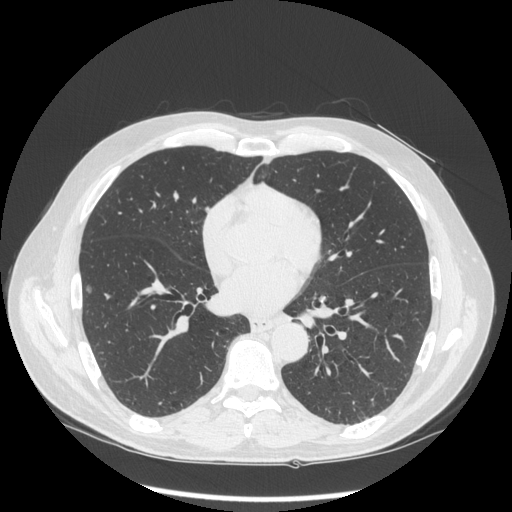
Axial slice 132 of 297 of a chest CT (slice 1 is the lowest), reconstructed with the STANDARD kernel at 120 kVp; 1.25 mm slice thickness and 403 mm image width.
Pulmonary nodule, outlined by all four readers. Box on this slice left=86, top=284, right=92, bottom=295, the union of the readers' outlines on this slice; the four outlines give a longest diameter on this slice between 7.5 and 8.5 mm. The readers' ratings, as ranges where they differ, for the whole nodule: texture from 1/5 (non-solid) to 3/5 (part-solid) across the four readers; margin from 1/5 (indistinct) to 5/5 (circumscribed) across the four readers; sphericity from 3/5 (ovoid) to 5/5 (round) across the four readers; calcification absent from all four readers; internal structure soft tissue from all four readers; subtlety rated between 1 and 4 out of 5 by the four readers; malignancy likelihood 2–4/5 (the readers disagree). Scale key (1–5): texture non-solid→solid, margin indistinct→circumscribed, sphericity linear→round, subtlety extremely subtle→obvious, malignancy likelihood highly unlikely→highly suspicious of cancer. Box edges are in pixels from the top-left corner of the image.